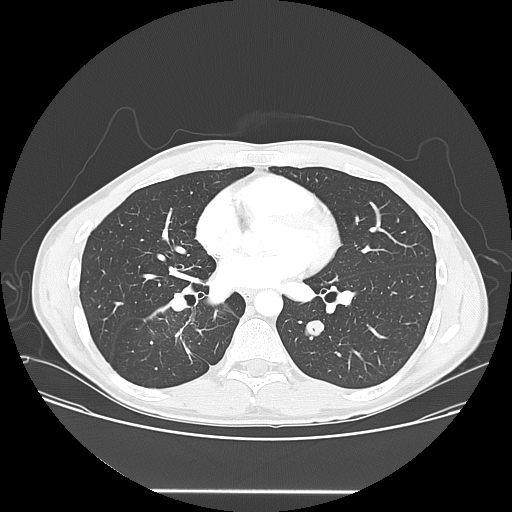
Slice 78/150 of a chest CT, counting up from the lowest; image width 400 mm, slice thickness 2.50 mm. Pulmonary nodule at left=304, top=320, right=325, bottom=337 (box = the union of the readers' outlines on this slice), outlined by all four readers; median longest diameter on this slice 16.5 mm (readers' outlines 15.6–17.3 mm). Ratings, median across the readers with their spread, for the whole nodule: median texture 5/5 (solid) (readers ranged 4/5 to 5/5 (solid)); margin 4.5/5 at the median of four readers, spread 4/5 to 5/5 (circumscribed); sphericity 4/5 at the median of four readers, spread 3/5 (ovoid) to 5/5 (round); calcification absent, all four readers agreeing; internal structure soft tissue from all four readers; median subtlety 5/5 (readers ranged 3–5); median malignancy likelihood 3.5/5 (readers ranged 2–5). Scale key (1–5): texture non-solid→solid, margin indistinct→circumscribed, sphericity linear→round, subtlety extremely subtle→obvious, malignancy likelihood highly unlikely→highly suspicious of cancer. Box edges are in pixels from the top-left corner of the image.
Tube voltage 120 kVp; convolution kernel LUNG.